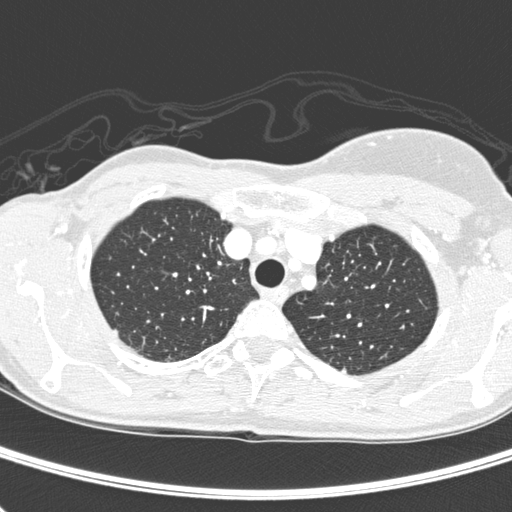
Axial chest CT slice 231 of 280 (counted from the lowest slice); 1.00 mm thick, image width 296 mm. Two pulmonary nodules are outlined on this slice; from the image's left to its right: (1) Pulmonary nodule, outlined by all four readers. Box on this slice left=113, top=328, right=118, bottom=336, the union of the readers' outlines on this slice; longest diameter on this slice 3.9 mm on average over the four outlines (2.9–4.9 mm). Ratings, by the readers' most common answer with dissent counted, for the whole nodule: texture 5/5 (solid) from all four readers; margin 5/5 (circumscribed) by two of four readers; the rest gave 3/5 (one), 4/5 (one); sphericity 5/5 (round) by two of four readers; the rest gave 3/5 (ovoid) (one), 4/5 (one); calcification absent from all four readers; internal structure soft tissue from all four readers; subtlety 5/5 by two of four readers; the rest gave 3/5 (one), 4/5 (one); malignancy likelihood split among the readers: 2/5 (two), 3/5 (two). (2) Pulmonary nodule outlined by one of the four readers; box left=341, top=368, right=347, bottom=373 (that reader's outline on this slice); longest diameter on this slice 3.9 mm. Ratings by that reader, for the whole nodule: texture 5/5 (solid); margin 5/5 (circumscribed); sphericity 4/5; calcification absent; internal structure soft tissue; subtlety 5/5; malignancy likelihood 3/5. Scale key (1–5): texture non-solid→solid, margin indistinct→circumscribed, sphericity linear→round, subtlety extremely subtle→obvious, malignancy likelihood highly unlikely→highly suspicious of cancer. Box edges are in pixels from the top-left corner of the image.
Scan settings: 120 kVp, D reconstruction kernel.